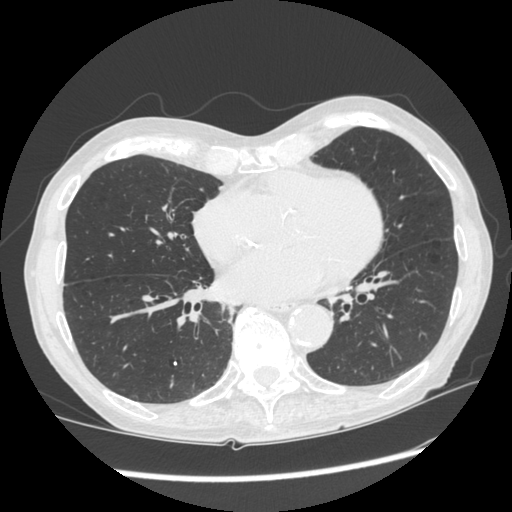
Axial chest CT slice 115 of 301 (counted from the lowest slice); tube voltage 120 kVp, convolution kernel STANDARD; slices 1.25 mm thick, image width 350 mm.
Pulmonary nodule at left=132, top=395, right=137, bottom=398 (box = the one reader's outline on this slice), outlined by all four readers, one of them on this slice; longest diameter on this slice 3.7 mm. The readers' ratings, as ranges where they differ, for the whole nodule: texture from 1/5 (non-solid) to 5/5 (solid) across the four readers; margin from 1/5 (indistinct) to 5/5 (circumscribed) across the four readers; sphericity from 2/5 to 3/5 (ovoid) across the four readers; calcification absent from all four readers; internal structure soft tissue, all four readers agreeing; subtlety from 1/5 to 5/5 across the four readers; malignancy likelihood from 2/5 to 3/5 across the four readers. Scale key (1–5): texture non-solid→solid, margin indistinct→circumscribed, sphericity linear→round, subtlety extremely subtle→obvious, malignancy likelihood highly unlikely→highly suspicious of cancer. Box edges are in pixels from the top-left corner of the image.